Axial chest CT slice 209 of 277 (counted from the lowest slice); tube voltage 120 kVp, convolution kernel STANDARD; slices 1.25 mm thick, image width 450 mm.
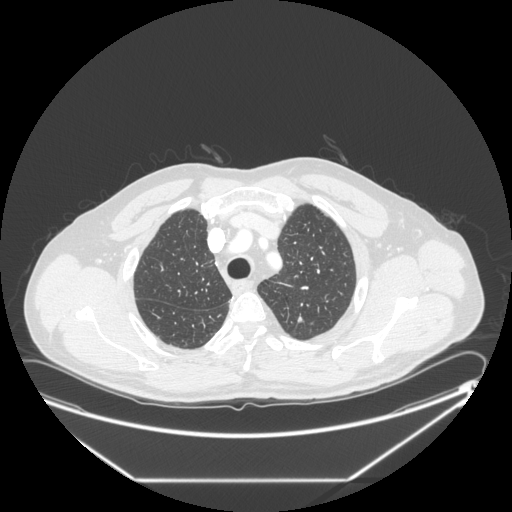
Pulmonary nodule outlined by all four readers; box left=297, top=315, right=304, bottom=324 (the union of the readers' outlines on this slice); longest diameter on this slice 7.1 mm on average over the four outlines (5.6–8.3 mm). Ratings, by the readers' most common answer with dissent counted, for the whole nodule: texture 5/5 (solid), all four readers agreeing; margin split among the readers: 4/5 (two), 5/5 (circumscribed) (two); most readers (three of four) put sphericity at 3/5 (ovoid), others 4/5 (one); calcification absent from all four readers; internal structure soft tissue from all four readers; subtlety 5/5 by two of four readers; the rest gave 2/5 (one), 4/5 (one); malignancy likelihood 4/5 by two of four readers; the rest gave 2/5 (one), 3/5 (one). Scale key (1–5): texture non-solid→solid, margin indistinct→circumscribed, sphericity linear→round, subtlety extremely subtle→obvious, malignancy likelihood highly unlikely→highly suspicious of cancer. Box edges are in pixels from the top-left corner of the image.